Axial chest CT slice 144 of 163 (counted from the lowest slice); tube voltage 120 kVp, convolution kernel STANDARD; slices 2.50 mm thick, image width 360 mm.
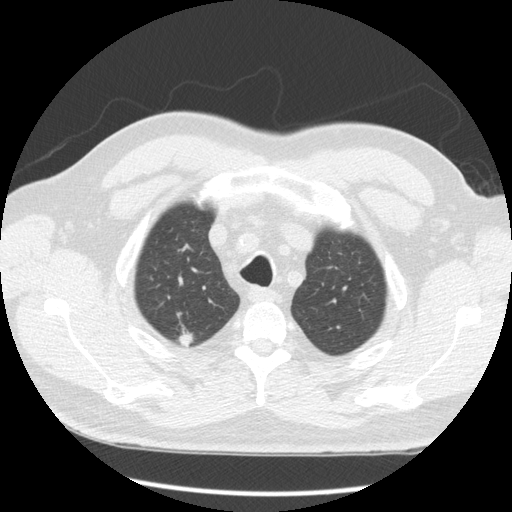
Pulmonary nodule, outlined by all four readers. Box on this slice left=178, top=331, right=195, bottom=348, the union of the readers' outlines on this slice; longest diameter on this slice 9.4–14.0 mm across the four outlines. The readers' ratings, as ranges where they differ, for the whole nodule: texture from 4/5 to 5/5 (solid) across the four readers; margin from 2/5 to 4/5 across the four readers; sphericity from 3/5 (ovoid) to 4/5 across the four readers; calcification absent, all four readers agreeing; internal structure soft tissue, all four readers agreeing; subtlety 4–5/5 (the readers disagree); malignancy likelihood 3–4/5 (the readers disagree). Scale key (1–5): texture non-solid→solid, margin indistinct→circumscribed, sphericity linear→round, subtlety extremely subtle→obvious, malignancy likelihood highly unlikely→highly suspicious of cancer. Box edges are in pixels from the top-left corner of the image.